Axial slice 77 of 133 of a chest CT (slice 1 is the lowest), reconstructed with the STANDARD kernel at 120 kVp; 2.50 mm slice thickness and 400 mm image width.
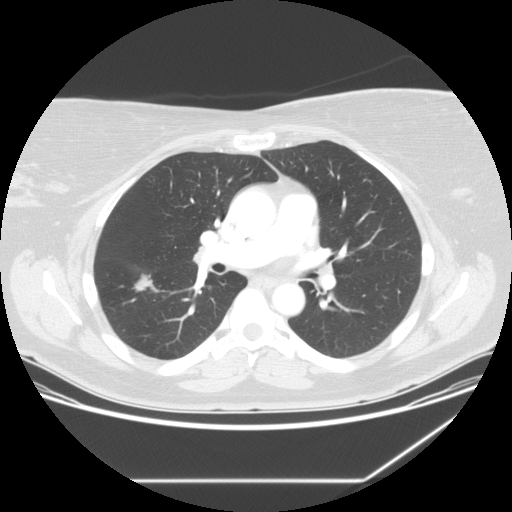
Pulmonary nodule at left=132, top=272, right=159, bottom=293 (box = the union of the readers' outlines on this slice), outlined by all four readers; longest diameter on this slice 17.8 mm on average over the four outlines (15.1–21.3 mm). Ratings, by the readers' most common answer with dissent counted, for the whole nodule: texture 5/5 (solid), all four readers agreeing; margin 4/5 by three of four readers; the rest gave 5/5 (circumscribed) (one); sphericity 3/5 (ovoid) by three of four readers; the rest gave 5/5 (round) (one); calcification absent from all four readers; internal structure soft tissue from all four readers; subtlety 5/5 by three of four readers; the rest gave 4/5 (one); malignancy likelihood 5/5 by two of four readers; the rest gave 3/5 (one), 4/5 (one). Scale key (1–5): texture non-solid→solid, margin indistinct→circumscribed, sphericity linear→round, subtlety extremely subtle→obvious, malignancy likelihood highly unlikely→highly suspicious of cancer. Box edges are in pixels from the top-left corner of the image.